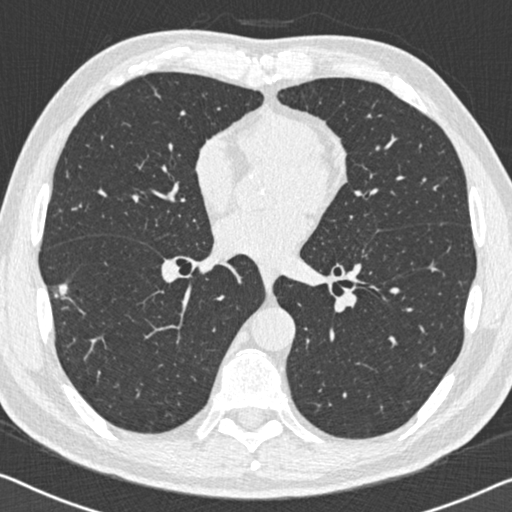
Axial chest CT slice 293 of 558 (counted from the lowest slice); tube voltage 120 kVp, convolution kernel B30f; slices 0.75 mm thick, image width 332 mm.
Pulmonary nodule outlined by all four readers; box left=52, top=283, right=73, bottom=302 (the union of the readers' outlines on this slice); median longest diameter on this slice 10.8 mm (readers' outlines 8.2–14.3 mm). Median ratings and the readers' spread, for the whole nodule: texture 4.5/5 at the median of four readers, spread 3/5 (part-solid) to 5/5 (solid); margin 3/5 at the median of four readers, spread 1/5 (indistinct) to 4/5; sphericity 3/5 (ovoid) at the median of four readers, spread 2/5 to 4/5; calcification absent from all four readers; internal structure soft tissue, all four readers agreeing; median subtlety 5/5 (readers ranged 4–5); malignancy likelihood 4/5 at the median of four readers, spread 4–5. Scale key (1–5): texture non-solid→solid, margin indistinct→circumscribed, sphericity linear→round, subtlety extremely subtle→obvious, malignancy likelihood highly unlikely→highly suspicious of cancer. Box edges are in pixels from the top-left corner of the image.